One axial slice (86 of 116, counting up from the lowest) of a chest CT acquired at 135 kVp with the FC01 kernel; the image is 354 mm wide and the slice is 3.00 mm thick.
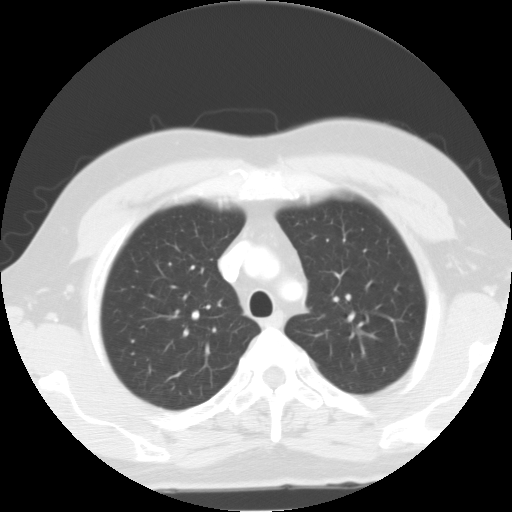
Pulmonary nodule, outlined by all four readers, one of them on this slice. Box on this slice left=169, top=383, right=176, bottom=386, the one reader's outline on this slice; longest diameter on this slice 5.0 mm. The readers' ratings, as ranges where they differ, for the whole nodule: texture from 3/5 (part-solid) to 5/5 (solid) across the four readers; margin from 1/5 (indistinct) to 2/5 across the four readers; sphericity from 2/5 to 3/5 (ovoid) across the four readers; calcification absent from all four readers; internal structure soft tissue from all four readers; subtlety from 4/5 to 5/5 across the four readers; malignancy likelihood rated between 2 and 5 out of 5 by the four readers. Scale key (1–5): texture non-solid→solid, margin indistinct→circumscribed, sphericity linear→round, subtlety extremely subtle→obvious, malignancy likelihood highly unlikely→highly suspicious of cancer. Box edges are in pixels from the top-left corner of the image.